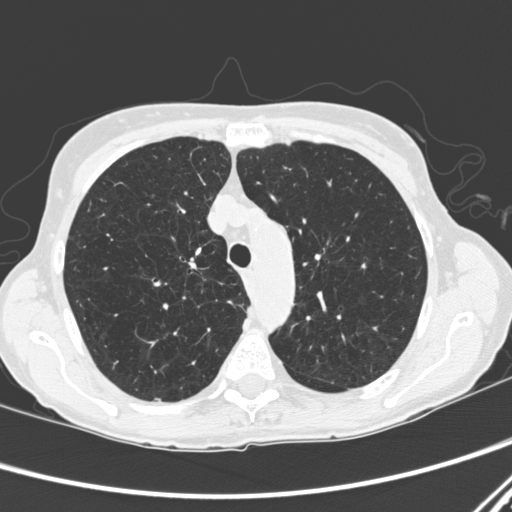
Axial slice 228 of 300 of a chest CT (slice 1 is the lowest), reconstructed with the D kernel at 120 kVp; 1.00 mm slice thickness and 311 mm image width.
Pulmonary nodule, outlined by one of the four readers. Box on this slice left=155, top=397, right=160, bottom=401, that reader's outline on this slice; longest diameter on this slice 3.5 mm. That reader's ratings, for the whole nodule: texture 5/5 (solid); margin 5/5 (circumscribed); sphericity 4/5; calcification solid calcification; internal structure soft tissue; subtlety 5/5; malignancy likelihood 1/5. Scale key (1–5): texture non-solid→solid, margin indistinct→circumscribed, sphericity linear→round, subtlety extremely subtle→obvious, malignancy likelihood highly unlikely→highly suspicious of cancer. Box edges are in pixels from the top-left corner of the image.